One axial slice (140 of 161, counting up from the lowest) of a chest CT acquired at 120 kVp with the B30f kernel; the image is 300 mm wide and the slice is 2.00 mm thick.
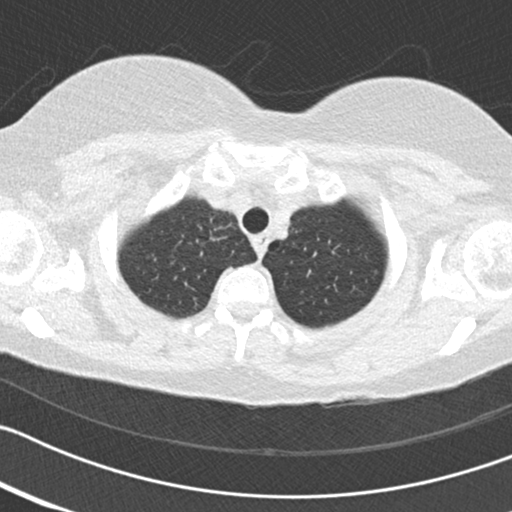
Pulmonary nodule, outlined by one of the four readers. Box on this slice left=200, top=242, right=206, bottom=246, that reader's outline on this slice; longest diameter on this slice 3.9 mm. That reader's ratings, for the whole nodule: texture 1/5 (non-solid); margin 1/5 (indistinct); sphericity 4/5; calcification absent; internal structure soft tissue; subtlety 2/5; malignancy likelihood 4/5. Scale key (1–5): texture non-solid→solid, margin indistinct→circumscribed, sphericity linear→round, subtlety extremely subtle→obvious, malignancy likelihood highly unlikely→highly suspicious of cancer. Box edges are in pixels from the top-left corner of the image.